Axial slice 87 of 123 of a chest CT (slice 1 is the lowest), reconstructed with the STANDARD kernel at 140 kVp; 2.50 mm slice thickness and 360 mm image width.
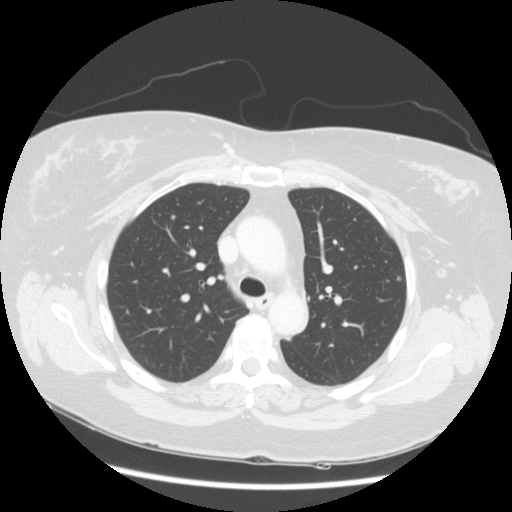
Pulmonary nodule, outlined by two of the four readers. Box on this slice left=396, top=276, right=401, bottom=281, the union of the readers' outlines on this slice; longest diameter on this slice 3.1–4.1 mm across the two outlines. The readers' ratings, as ranges where they differ, for the whole nodule: texture from 1/5 (non-solid) to 4/5 across the two readers; margin from 2/5 to 4/5 across the two readers; sphericity from 4/5 to 5/5 (round) across the two readers; calcification absent, both readers agreeing; internal structure soft tissue from both readers; subtlety 1–3/5 (the readers disagree); malignancy likelihood from 2/5 to 3/5 across the two readers. Scale key (1–5): texture non-solid→solid, margin indistinct→circumscribed, sphericity linear→round, subtlety extremely subtle→obvious, malignancy likelihood highly unlikely→highly suspicious of cancer. Box edges are in pixels from the top-left corner of the image.